Axial slice 60 of 123 of a chest CT (slice 1 is the lowest), reconstructed with the BONE kernel at 140 kVp; 2.50 mm slice thickness and 360 mm image width.
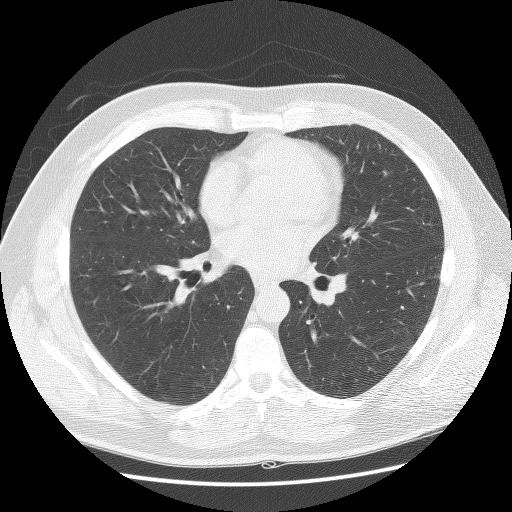
No nodule of 3 mm or larger was outlined by any of the four readers on this slice.